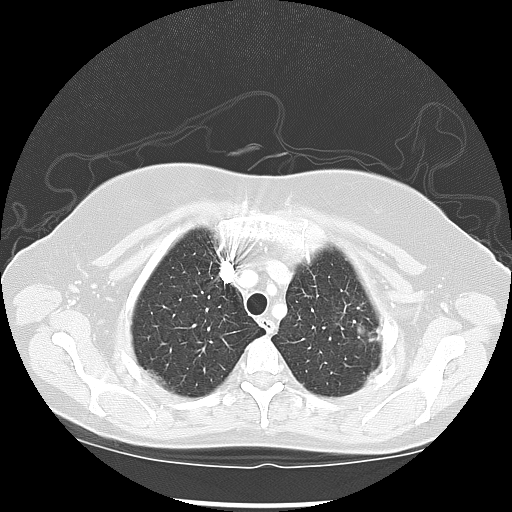
Axial slice 111 of 133 of a chest CT (slice 1 is the lowest), reconstructed with the LUNG kernel at 120 kVp; 2.50 mm slice thickness and 360 mm image width.
Pulmonary nodule at left=356, top=323, right=382, bottom=343 (box = the union of the readers' outlines on this slice), outlined by all four readers, three of them on this slice; longest diameter on this slice 7.6–21.8 mm across the three outlines. Ratings across the readers, for the whole nodule: texture 5/5 (solid), all four readers agreeing; margin from 2/5 to 5/5 (circumscribed) across the four readers; sphericity from 3/5 (ovoid) to 5/5 (round) across the four readers; calcification absent, all four readers agreeing; internal structure soft tissue, all four readers agreeing; subtlety 5/5, all four readers agreeing; malignancy likelihood 3–5/5 (the readers disagree). Scale key (1–5): texture non-solid→solid, margin indistinct→circumscribed, sphericity linear→round, subtlety extremely subtle→obvious, malignancy likelihood highly unlikely→highly suspicious of cancer. Box edges are in pixels from the top-left corner of the image.